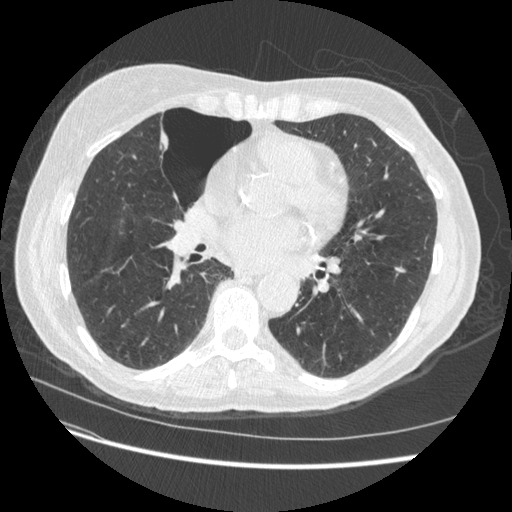
Slice 235/509 of a chest CT, counting up from the lowest; image width 360 mm, slice thickness 1.25 mm. Pulmonary nodule at left=393, top=266, right=406, bottom=277 (box = the union of the readers' outlines on this slice), outlined by three of the four readers; longest diameter on this slice 8.8 mm on average over the three outlines (6.9–10.1 mm). Ratings, by the readers' most common answer with dissent counted, for the whole nodule: most readers (two of three) put texture at 5/5 (solid), others 4/5 (one); margin split among the readers: 3/5 (one), 4/5 (one), 5/5 (circumscribed) (one); sphericity split among the readers: 2/5 (one), 3/5 (ovoid) (one), 4/5 (one); calcification absent from all three readers; internal structure soft tissue from all three readers; subtlety 4/5, all three readers agreeing; malignancy likelihood split among the readers: 2/5 (one), 3/5 (one), 4/5 (one). Scale key (1–5): texture non-solid→solid, margin indistinct→circumscribed, sphericity linear→round, subtlety extremely subtle→obvious, malignancy likelihood highly unlikely→highly suspicious of cancer. Box edges are in pixels from the top-left corner of the image.
Tube voltage 120 kVp; convolution kernel STANDARD.